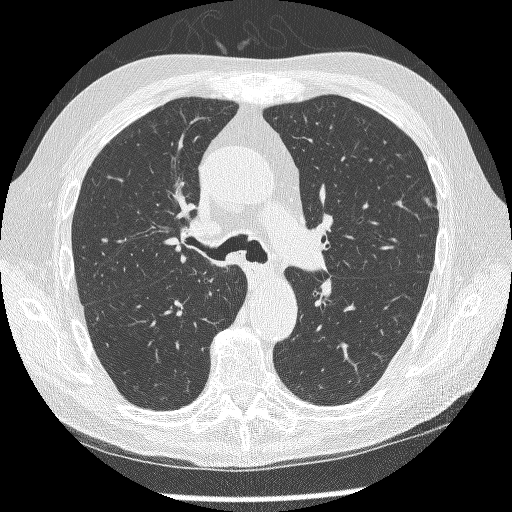
This is axial slice 178 of 250 (slice 1 is the lowest) of a chest CT; the image is 335 mm wide and the slice is 1.25 mm thick. Pulmonary nodule outlined by all four readers; box left=100, top=237, right=109, bottom=243 (the union of the readers' outlines on this slice); median longest diameter on this slice 5.7 mm (readers' outlines 4.8–6.7 mm). Ratings, median across the readers with their spread, for the whole nodule: median texture 4.5/5 (readers ranged 3/5 (part-solid) to 5/5 (solid)); median margin 3.5/5 (readers ranged 2/5 to 5/5 (circumscribed)); sphericity 3/5 (ovoid), all four readers agreeing; calcification absent, all four readers agreeing; internal structure soft tissue, all four readers agreeing; median subtlety 2.5/5 (readers ranged 1–4); malignancy likelihood 3/5, all four readers agreeing. Scale key (1–5): texture non-solid→solid, margin indistinct→circumscribed, sphericity linear→round, subtlety extremely subtle→obvious, malignancy likelihood highly unlikely→highly suspicious of cancer. Box edges are in pixels from the top-left corner of the image.
Scan settings: 120 kVp, BONE reconstruction kernel.